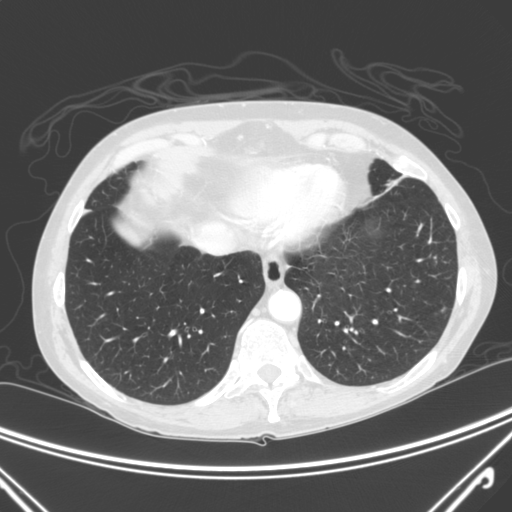
One axial slice (77 of 300, counting up from the lowest) of a chest CT acquired at 120 kVp with the C kernel; the image is 366 mm wide and the slice is 2.00 mm thick.
Pulmonary nodule outlined by two of the four readers; box left=441, top=306, right=447, bottom=313 (the union of the readers' outlines on this slice); longest diameter on this slice 4.6–5.6 mm across the two outlines. The readers' ratings, as ranges where they differ, for the whole nodule: texture from 4/5 to 5/5 (solid) across the two readers; margin from 3/5 to 4/5 across the two readers; sphericity from 2/5 to 4/5 across the two readers; calcification absent from both readers; internal structure soft tissue, both readers agreeing; subtlety 3–5/5 (the readers disagree); malignancy likelihood rated between 2 and 3 out of 5 by the two readers. Scale key (1–5): texture non-solid→solid, margin indistinct→circumscribed, sphericity linear→round, subtlety extremely subtle→obvious, malignancy likelihood highly unlikely→highly suspicious of cancer. Box edges are in pixels from the top-left corner of the image.